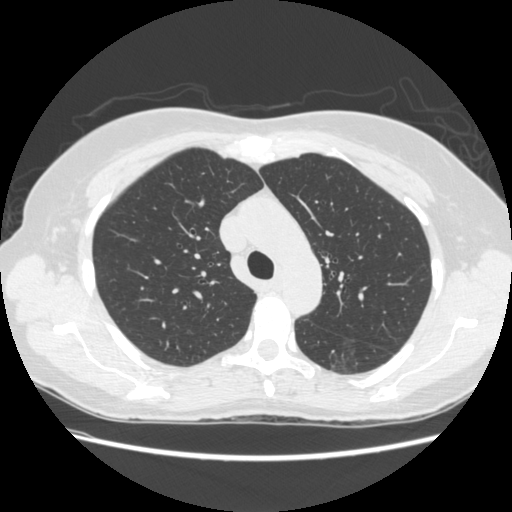
One axial slice (180 of 261, counting up from the lowest) of a chest CT acquired at 120 kVp with the STANDARD kernel; the image is 349 mm wide and the slice is 1.25 mm thick.
Pulmonary nodule outlined by two of the four readers; box left=330, top=338, right=358, bottom=375 (the union of the readers' outlines on this slice); longest diameter on this slice 23.5 mm on average over the two outlines (21.3–25.8 mm). Ratings, by the readers' most common answer with dissent counted, for the whole nodule: texture split among the readers: 1/5 (non-solid) (one), 2/5 (one); margin split among the readers: 1/5 (indistinct) (one), 2/5 (one); sphericity split among the readers: 3/5 (ovoid) (one), 5/5 (round) (one); calcification absent, both readers agreeing; internal structure soft tissue from both readers; subtlety split among the readers: 1/5 (one), 2/5 (one); malignancy likelihood split among the readers: 4/5 (one), 5/5 (one). Scale key (1–5): texture non-solid→solid, margin indistinct→circumscribed, sphericity linear→round, subtlety extremely subtle→obvious, malignancy likelihood highly unlikely→highly suspicious of cancer. Box edges are in pixels from the top-left corner of the image.